Axial chest CT slice 200 of 461 (counted from the lowest slice); tube voltage 120 kVp, convolution kernel STANDARD; slices 1.25 mm thick, image width 400 mm.
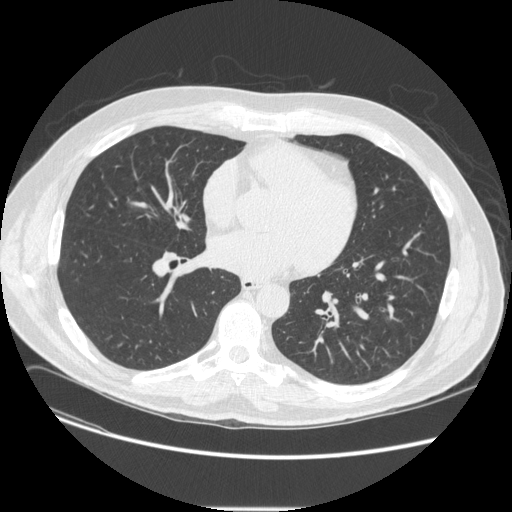
No nodule 3 mm or larger was outlined here by any reader.